Axial slice 68 of 161 of a chest CT (slice 1 is the lowest), reconstructed with the BONE kernel at 120 kVp; 1.25 mm slice thickness and 281 mm image width.
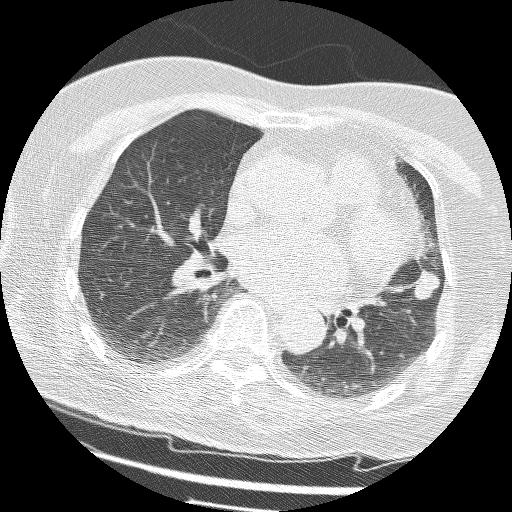
Pulmonary nodule outlined by all four readers; box left=413, top=270, right=441, bottom=300 (the union of the readers' outlines on this slice); longest diameter on this slice 16.6 mm on average over the four outlines (15.5–17.5 mm). Ratings, by the readers' most common answer with dissent counted, for the whole nodule: texture 5/5 (solid), all four readers agreeing; margin 4/5 by two of four readers; the rest gave 3/5 (one), 5/5 (circumscribed) (one); sphericity 3/5 (ovoid) by three of four readers; the rest gave 4/5 (one); calcification absent from all four readers; internal structure soft tissue from all four readers; subtlety 5/5, all four readers agreeing; malignancy likelihood 5/5 from all four readers. Scale key (1–5): texture non-solid→solid, margin indistinct→circumscribed, sphericity linear→round, subtlety extremely subtle→obvious, malignancy likelihood highly unlikely→highly suspicious of cancer. Box edges are in pixels from the top-left corner of the image.